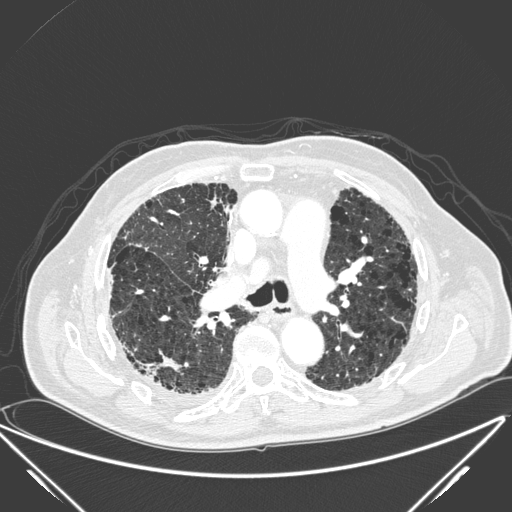
Axial slice 147 of 278 of a chest CT (slice 1 is the lowest), reconstructed with the D kernel at 120 kVp; 1.00 mm slice thickness and 416 mm image width.
Pulmonary nodule at left=145, top=349, right=183, bottom=376 (box = the union of the readers' outlines on this slice), outlined by all four readers; the four outlines give a longest diameter on this slice between 8.4 and 31.0 mm. Ratings across the readers, for the whole nodule: texture 5/5 (solid), all four readers agreeing; margin from 1/5 (indistinct) to 5/5 (circumscribed) across the four readers; sphericity from 2/5 to 5/5 (round) across the four readers; calcification absent, all four readers agreeing; internal structure soft tissue, all four readers agreeing; subtlety 4–5/5 (the readers disagree); malignancy likelihood rated between 3 and 5 out of 5 by the four readers. Scale key (1–5): texture non-solid→solid, margin indistinct→circumscribed, sphericity linear→round, subtlety extremely subtle→obvious, malignancy likelihood highly unlikely→highly suspicious of cancer. Box edges are in pixels from the top-left corner of the image.